Axial slice 169 of 513 of a chest CT (slice 1 is the lowest), reconstructed with the STANDARD kernel at 120 kVp; 1.25 mm slice thickness and 360 mm image width.
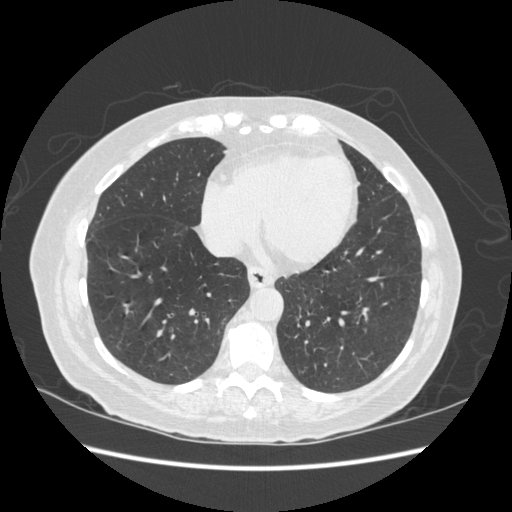
Pulmonary nodule at left=155, top=330, right=163, bottom=337 (box = the union of the readers' outlines on this slice), outlined by two of the four readers; the two outlines give a longest diameter on this slice of 6.0 mm. Ratings across the readers, for the whole nodule: texture from 4/5 to 5/5 (solid) across the two readers; margin 4/5, both readers agreeing; sphericity from 2/5 to 4/5 across the two readers; calcification absent from both readers; internal structure soft tissue from both readers; subtlety 2/5, both readers agreeing; malignancy likelihood rated between 1 and 2 out of 5 by the two readers. Scale key (1–5): texture non-solid→solid, margin indistinct→circumscribed, sphericity linear→round, subtlety extremely subtle→obvious, malignancy likelihood highly unlikely→highly suspicious of cancer. Box edges are in pixels from the top-left corner of the image.